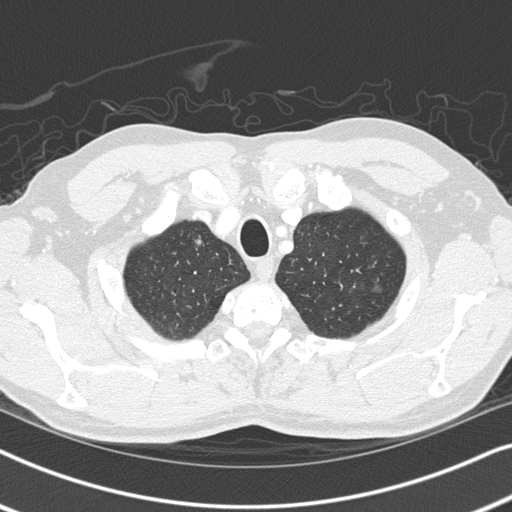
Axial slice 287 of 326 of a chest CT (slice 1 is the lowest), reconstructed with the B45f kernel at 120 kVp; 1.00 mm slice thickness and 330 mm image width.
Two pulmonary nodules on this slice, listed from the image's left to its right. (1) Pulmonary nodule outlined by three of the four readers; box left=195, top=235, right=202, bottom=246 (the union of the readers' outlines on this slice); longest diameter on this slice 4.3–7.2 mm across the three outlines. The readers' ratings, as ranges where they differ, for the whole nodule: texture from 3/5 (part-solid) to 5/5 (solid) across the three readers; margin from 1/5 (indistinct) to 5/5 (circumscribed) across the three readers; sphericity from 4/5 to 5/5 (round) across the three readers; calcification absent from all three readers; internal structure soft tissue, all three readers agreeing; subtlety 3/5, all three readers agreeing; malignancy likelihood from 2/5 to 3/5 across the three readers. (2) Pulmonary nodule, outlined by all four readers. Box on this slice left=368, top=283, right=385, bottom=295, the union of the readers' outlines on this slice; median longest diameter on this slice 8.3 mm (readers' outlines 6.3–13.1 mm). Ratings, median across the readers with their spread, for the whole nodule: texture 1/5 (non-solid) at the median of four readers, spread 1/5 (non-solid) to 4/5; margin 2/5 at the median of four readers, spread 1/5 (indistinct) to 5/5 (circumscribed); sphericity 4/5 at the median of four readers, spread 4/5 to 5/5 (round); calcification absent from all four readers; internal structure soft tissue from all four readers; median subtlety 1.5/5 (readers ranged 1–4); malignancy likelihood 2.5/5 at the median of four readers, spread 2–3. Scale key (1–5): texture non-solid→solid, margin indistinct→circumscribed, sphericity linear→round, subtlety extremely subtle→obvious, malignancy likelihood highly unlikely→highly suspicious of cancer. Box edges are in pixels from the top-left corner of the image.